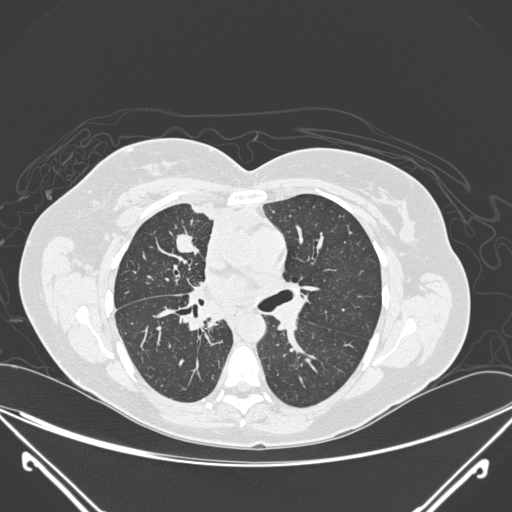
Slice 158/275 of a chest CT, counting up from the lowest; image width 400 mm, slice thickness 1.00 mm. Pulmonary nodule at left=174, top=233, right=199, bottom=254 (box = the union of the readers' outlines on this slice), outlined by all four readers; longest diameter on this slice 20.6 mm on average over the four outlines (17.7–22.7 mm). Ratings, by the readers' most common answer with dissent counted, for the whole nodule: texture 5/5 (solid) from all four readers; margin 4/5 by two of four readers; the rest gave 3/5 (one), 5/5 (circumscribed) (one); sphericity 2/5 by two of four readers; the rest gave 3/5 (ovoid) (one), 5/5 (round) (one); calcification absent by three of four readers, central calcification (one); internal structure soft tissue, all four readers agreeing; subtlety 5/5 from all four readers; malignancy likelihood split among the readers: 1/5 (one), 3/5 (one), 4/5 (one), 5/5 (one). Scale key (1–5): texture non-solid→solid, margin indistinct→circumscribed, sphericity linear→round, subtlety extremely subtle→obvious, malignancy likelihood highly unlikely→highly suspicious of cancer. Box edges are in pixels from the top-left corner of the image.
Acquired at 120 kVp and reconstructed with the D kernel.